One axial slice (237 of 429, counting up from the lowest) of a chest CT acquired at 120 kVp with the STANDARD kernel; the image is 300 mm wide and the slice is 1.25 mm thick.
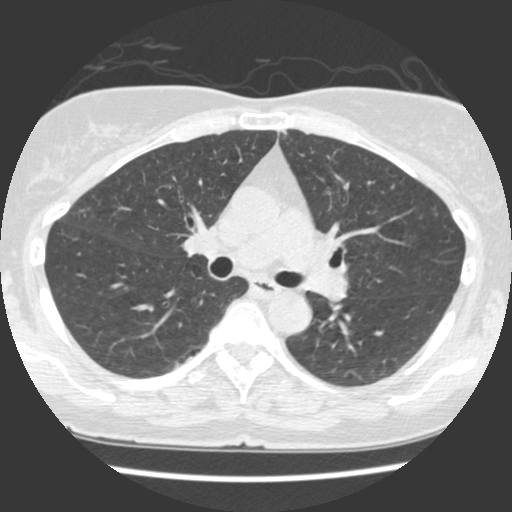
Pulmonary nodule at left=282, top=131, right=286, bottom=134 (box = that reader's outline on this slice), outlined by one of the four readers; longest diameter on this slice 2.9 mm. That reader's ratings, for the whole nodule: texture 5/5 (solid); margin 2/5; sphericity 2/5; calcification absent; internal structure soft tissue; subtlety 2/5; malignancy likelihood 1/5. Scale key (1–5): texture non-solid→solid, margin indistinct→circumscribed, sphericity linear→round, subtlety extremely subtle→obvious, malignancy likelihood highly unlikely→highly suspicious of cancer. Box edges are in pixels from the top-left corner of the image.